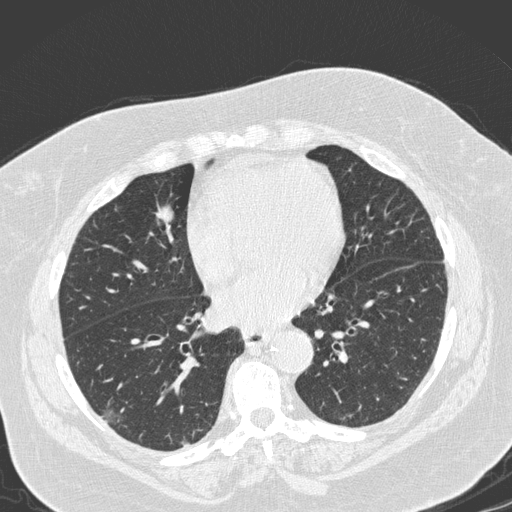
Chest CT, axial plane, 120 kVp, kernel D. Slice 96/280 from the bottom of the scan; thickness 1.00 mm; image width 341 mm.
Two pulmonary nodules on this slice, listed from the image's left to its right. (1) Pulmonary nodule, outlined by two of the four readers. Box on this slice left=103, top=407, right=123, bottom=424, the union of the readers' outlines on this slice; longest diameter on this slice 12.0–12.7 mm across the two outlines. Ratings across the readers, for the whole nodule: texture 1/5 (non-solid), both readers agreeing; margin 2/5 from both readers; sphericity from 3/5 (ovoid) to 5/5 (round) across the two readers; calcification absent, both readers agreeing; internal structure soft tissue from both readers; subtlety from 1/5 to 4/5 across the two readers; malignancy likelihood 2–3/5 (the readers disagree). (2) Pulmonary nodule, outlined by all four readers. Box on this slice left=155, top=203, right=174, bottom=223, the union of the readers' outlines on this slice; median longest diameter on this slice 12.0 mm (readers' outlines 10.5–13.5 mm). Ratings, median across the readers with their spread, for the whole nodule: texture 5/5 (solid) from all four readers; median margin 4.5/5 (readers ranged 4/5 to 5/5 (circumscribed)); median sphericity 4.5/5 (readers ranged 3/5 (ovoid) to 5/5 (round)); calcification absent from all four readers; internal structure soft tissue, all four readers agreeing; subtlety 5/5, all four readers agreeing; median malignancy likelihood 4.5/5 (readers ranged 2–5). Scale key (1–5): texture non-solid→solid, margin indistinct→circumscribed, sphericity linear→round, subtlety extremely subtle→obvious, malignancy likelihood highly unlikely→highly suspicious of cancer. Box edges are in pixels from the top-left corner of the image.